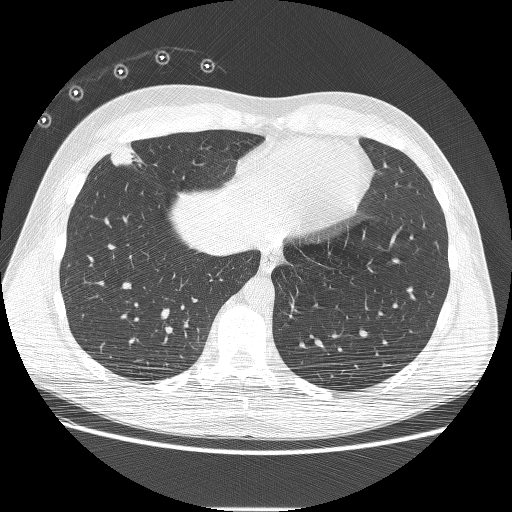
Slice 61/230 of a chest CT, counting up from the lowest; image width 375 mm, slice thickness 1.25 mm. Pulmonary nodule at left=110, top=143, right=141, bottom=167 (box = the union of the readers' outlines on this slice), outlined by all four readers; longest diameter on this slice 20.3 mm on average over the four outlines (19.2–22.9 mm). The readers' prevailing ratings and who disagreed, for the whole nodule: texture 5/5 (solid), all four readers agreeing; margin 5/5 (circumscribed) by two of four readers; the rest gave 3/5 (one), 4/5 (one); sphericity split among the readers: 3/5 (ovoid) (two), 4/5 (two); calcification absent from all four readers; internal structure soft tissue, all four readers agreeing; subtlety 5/5, all four readers agreeing; most readers (three of four) put malignancy likelihood at 5/5, others 4/5 (one). Scale key (1–5): texture non-solid→solid, margin indistinct→circumscribed, sphericity linear→round, subtlety extremely subtle→obvious, malignancy likelihood highly unlikely→highly suspicious of cancer. Box edges are in pixels from the top-left corner of the image.
Acquired at 120 kVp and reconstructed with the BONE kernel.